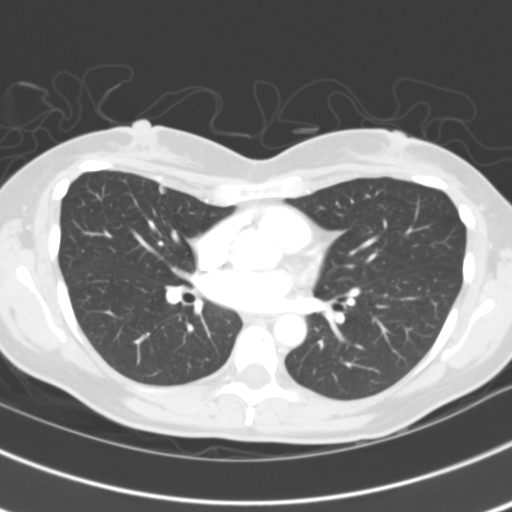
Axial slice 57 of 107 of a chest CT (slice 1 is the lowest), reconstructed with the B31f kernel at 120 kVp; 3.00 mm slice thickness and 300 mm image width.
Pulmonary nodule at left=157, top=185, right=167, bottom=196 (box = the union of the readers' outlines on this slice), outlined by three of the four readers; median longest diameter on this slice 6.2 mm (readers' outlines 6.0–6.9 mm). Median ratings and the readers' spread, for the whole nodule: texture 2/5 at the median of three readers, spread 2/5 to 4/5; median margin 4/5 (readers ranged 2/5 to 4/5); median sphericity 4/5 (readers ranged 3/5 (ovoid) to 4/5); calcification absent, all three readers agreeing; internal structure soft tissue, all three readers agreeing; median subtlety 4/5 (readers ranged 2–5); malignancy likelihood 3/5 at the median of three readers, spread 3–4. Scale key (1–5): texture non-solid→solid, margin indistinct→circumscribed, sphericity linear→round, subtlety extremely subtle→obvious, malignancy likelihood highly unlikely→highly suspicious of cancer. Box edges are in pixels from the top-left corner of the image.